One axial slice (264 of 605, counting up from the lowest) of a chest CT acquired at 120 kVp with the STANDARD kernel; the image is 360 mm wide and the slice is 1.25 mm thick.
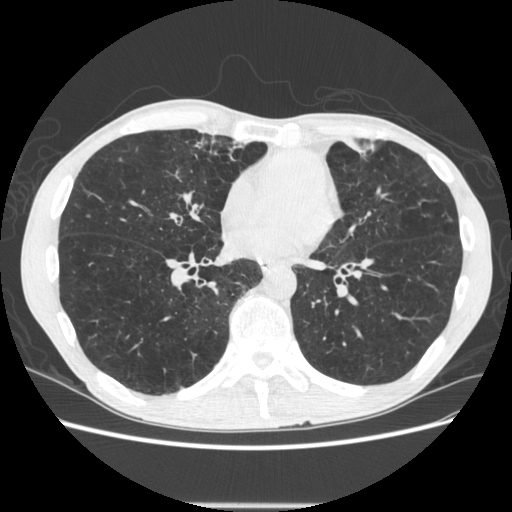
Pulmonary nodule outlined by two of the four readers; box left=180, top=386, right=183, bottom=390 (the union of the readers' outlines on this slice); the two outlines give a longest diameter on this slice between 3.0 and 3.1 mm. Ratings across the readers, for the whole nodule: texture 5/5 (solid) from both readers; margin 5/5 (circumscribed) from both readers; sphericity from 3/5 (ovoid) to 4/5 across the two readers; calcification absent from both readers; internal structure soft tissue, both readers agreeing; subtlety 4/5, both readers agreeing; malignancy likelihood 3/5, both readers agreeing. Scale key (1–5): texture non-solid→solid, margin indistinct→circumscribed, sphericity linear→round, subtlety extremely subtle→obvious, malignancy likelihood highly unlikely→highly suspicious of cancer. Box edges are in pixels from the top-left corner of the image.